Axial slice 233 of 274 of a chest CT (slice 1 is the lowest), reconstructed with the BONE kernel at 140 kVp; 1.25 mm slice thickness and 315 mm image width.
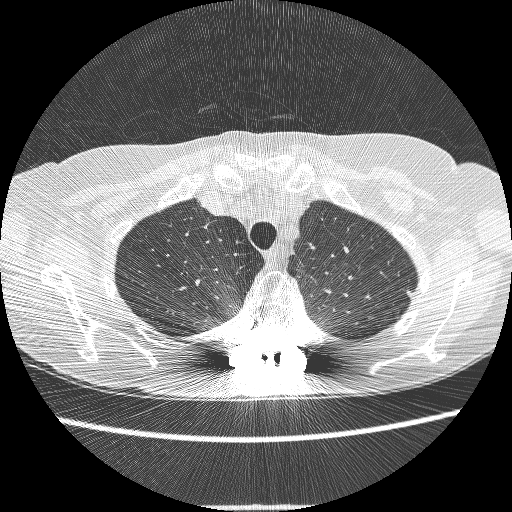
Pulmonary nodule, outlined by one of the four readers. Box on this slice left=406, top=291, right=411, bottom=298, that reader's outline on this slice; longest diameter on this slice 5.3 mm. That reader's ratings, for the whole nodule: texture 5/5 (solid); margin 5/5 (circumscribed); sphericity 4/5; calcification absent; internal structure soft tissue; subtlety 4/5; malignancy likelihood 2/5. Scale key (1–5): texture non-solid→solid, margin indistinct→circumscribed, sphericity linear→round, subtlety extremely subtle→obvious, malignancy likelihood highly unlikely→highly suspicious of cancer. Box edges are in pixels from the top-left corner of the image.